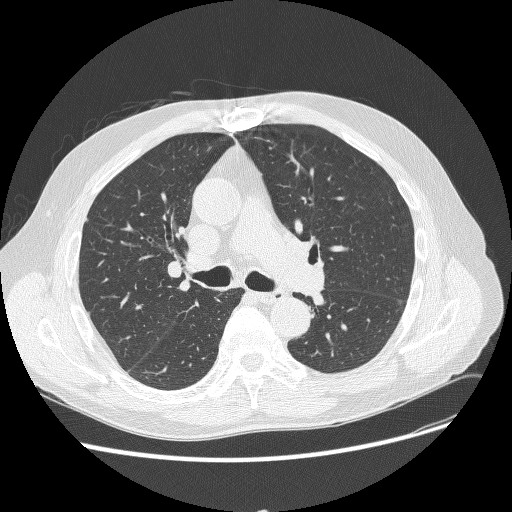
One axial slice (170 of 268, counting up from the lowest) of a chest CT acquired at 120 kVp with the BONE kernel; the image is 380 mm wide and the slice is 1.25 mm thick.
Pulmonary nodule, outlined by all four readers, three of them on this slice. Box on this slice left=397, top=298, right=403, bottom=306, the union of the readers' outlines on this slice; median longest diameter on this slice 5.4 mm (readers' outlines 5.4–6.0 mm). Median ratings and the readers' spread, for the whole nodule: median texture 1/5 (non-solid) (readers ranged 1/5 (non-solid) to 3/5 (part-solid)); margin 3.5/5 at the median of four readers, spread 1/5 (indistinct) to 5/5 (circumscribed); sphericity 4/5 at the median of four readers, spread 3/5 (ovoid) to 4/5; calcification absent, all four readers agreeing; internal structure soft tissue from all four readers; subtlety 3/5 at the median of four readers, spread 3–4; malignancy likelihood 3/5 at the median of four readers, spread 3–4. Scale key (1–5): texture non-solid→solid, margin indistinct→circumscribed, sphericity linear→round, subtlety extremely subtle→obvious, malignancy likelihood highly unlikely→highly suspicious of cancer. Box edges are in pixels from the top-left corner of the image.